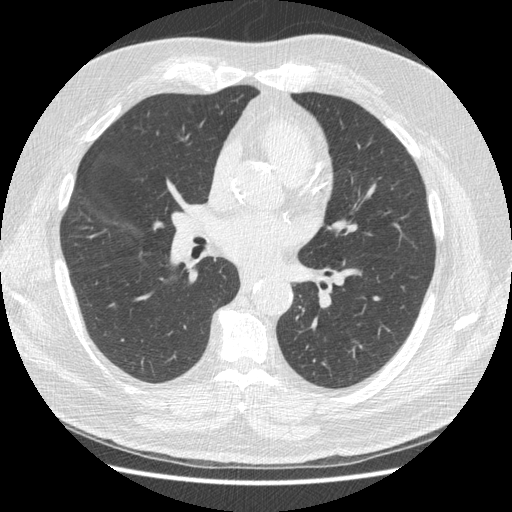
One axial slice (239 of 487, counting up from the lowest) of a chest CT acquired at 120 kVp with the STANDARD kernel; the image is 360 mm wide and the slice is 1.25 mm thick.
Pulmonary nodule at left=356, top=323, right=360, bottom=326 (box = the one reader's outline on this slice), outlined by all four readers, one of them on this slice; longest diameter on this slice 3.5 mm. Ratings, by the readers' most common answer with dissent counted, for the whole nodule: texture 5/5 (solid) from all four readers; margin 5/5 (circumscribed) from all four readers; sphericity 5/5 (round) by two of four readers; the rest gave 3/5 (ovoid) (one), 4/5 (one); calcification solid calcification, all four readers agreeing; internal structure soft tissue from all four readers; subtlety 5/5 by three of four readers; the rest gave 4/5 (one); malignancy likelihood 1/5 from all four readers. Scale key (1–5): texture non-solid→solid, margin indistinct→circumscribed, sphericity linear→round, subtlety extremely subtle→obvious, malignancy likelihood highly unlikely→highly suspicious of cancer. Box edges are in pixels from the top-left corner of the image.